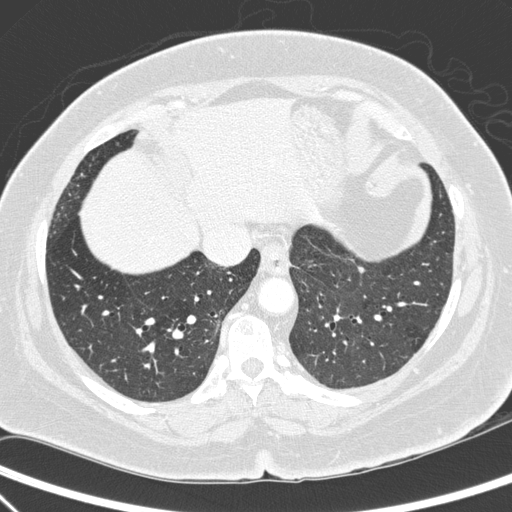
Axial chest CT slice 87 of 272 (counted from the lowest slice); tube voltage 140 kVp, convolution kernel D; slices 1.00 mm thick, image width 346 mm.
Pulmonary nodule at left=357, top=266, right=365, bottom=273 (box = the union of the readers' outlines on this slice), outlined by two of the four readers; the two outlines give a longest diameter on this slice between 4.5 and 6.4 mm. The readers' ratings, as ranges where they differ, for the whole nodule: texture 5/5 (solid), both readers agreeing; margin from 4/5 to 5/5 (circumscribed) across the two readers; sphericity from 2/5 to 4/5 across the two readers; calcification absent, both readers agreeing; internal structure soft tissue from both readers; subtlety 1–4/5 (the readers disagree); malignancy likelihood rated between 1 and 3 out of 5 by the two readers. Scale key (1–5): texture non-solid→solid, margin indistinct→circumscribed, sphericity linear→round, subtlety extremely subtle→obvious, malignancy likelihood highly unlikely→highly suspicious of cancer. Box edges are in pixels from the top-left corner of the image.